One axial slice (198 of 493, counting up from the lowest) of a chest CT acquired at 120 kVp with the B30f kernel; the image is 390 mm wide and the slice is 0.75 mm thick.
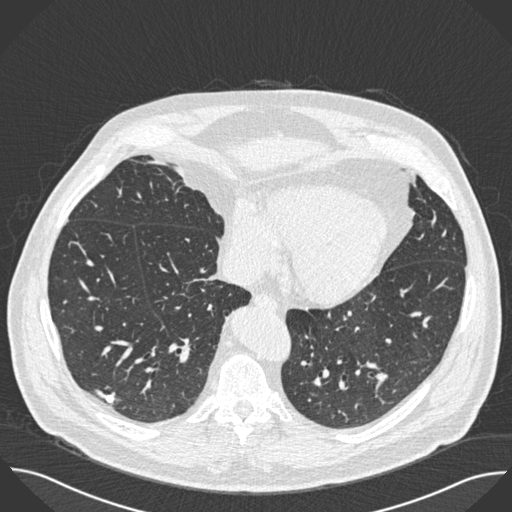
Pulmonary nodule, outlined by three of the four readers. Box on this slice left=105, top=395, right=114, bottom=403, the union of the readers' outlines on this slice; longest diameter on this slice 7.4 mm on average over the three outlines (6.5–8.2 mm). Ratings, by the readers' most common answer with dissent counted, for the whole nodule: texture 5/5 (solid) from all three readers; margin 5/5 (circumscribed) from all three readers; most readers (two of three) put sphericity at 4/5, others 5/5 (round) (one); calcification solid calcification from all three readers; internal structure soft tissue from all three readers; subtlety 5/5 by two of three readers; the rest gave 4/5 (one); malignancy likelihood 1/5 from all three readers. Scale key (1–5): texture non-solid→solid, margin indistinct→circumscribed, sphericity linear→round, subtlety extremely subtle→obvious, malignancy likelihood highly unlikely→highly suspicious of cancer. Box edges are in pixels from the top-left corner of the image.